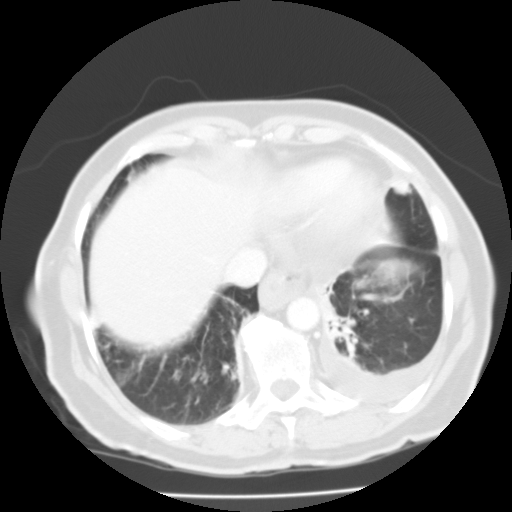
One axial slice (48 of 119, counting up from the lowest) of a chest CT acquired at 135 kVp with the FC01 kernel; the image is 328 mm wide and the slice is 3.00 mm thick.
Pulmonary nodule, outlined by one of the four readers. Box on this slice left=393, top=180, right=412, bottom=197, that reader's outline on this slice; longest diameter on this slice 13.2 mm. Ratings by that reader, for the whole nodule: texture 5/5 (solid); margin 4/5; sphericity 4/5; calcification absent; internal structure soft tissue; subtlety 4/5; malignancy likelihood 4/5. Scale key (1–5): texture non-solid→solid, margin indistinct→circumscribed, sphericity linear→round, subtlety extremely subtle→obvious, malignancy likelihood highly unlikely→highly suspicious of cancer. Box edges are in pixels from the top-left corner of the image.